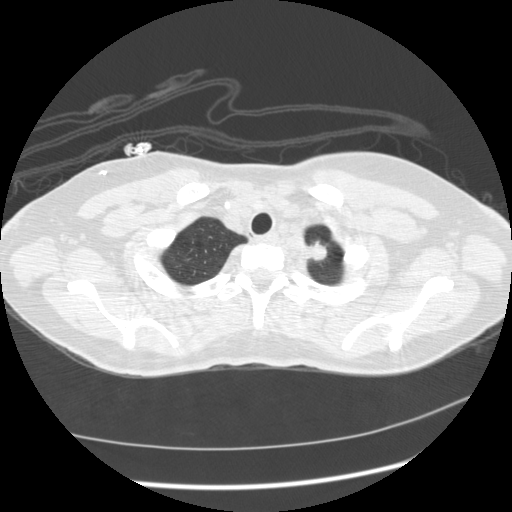
Axial chest CT slice 184 of 209 (counted from the lowest slice); 1.25 mm thick, image width 355 mm. Pulmonary nodule at left=306, top=240, right=329, bottom=262 (box = the union of the readers' outlines on this slice), outlined by all four readers; median longest diameter on this slice 15.7 mm (readers' outlines 13.6–17.7 mm). Median ratings and the readers' spread, for the whole nodule: texture 4/5 at the median of four readers, spread 4/5 to 5/5 (solid); median margin 3.5/5 (readers ranged 3/5 to 4/5); sphericity 3.5/5 at the median of four readers, spread 2/5 to 5/5 (round); calcification absent from all four readers; internal structure soft tissue from all four readers; subtlety 5/5, all four readers agreeing; median malignancy likelihood 4.5/5 (readers ranged 3–5). Scale key (1–5): texture non-solid→solid, margin indistinct→circumscribed, sphericity linear→round, subtlety extremely subtle→obvious, malignancy likelihood highly unlikely→highly suspicious of cancer. Box edges are in pixels from the top-left corner of the image.
Acquired at 120 kVp and reconstructed with the STANDARD kernel.